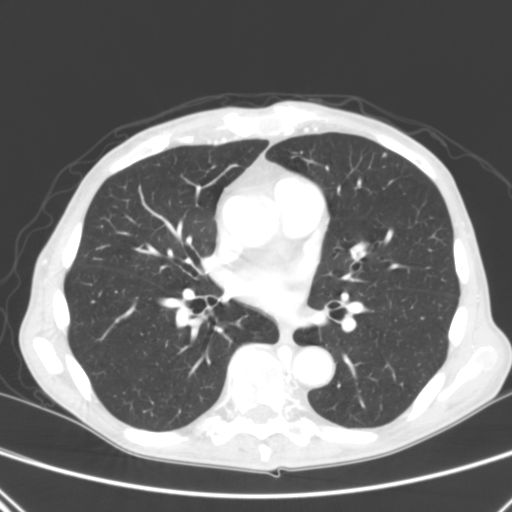
Axial slice 143 of 290 of a chest CT (slice 1 is the lowest), reconstructed with the B kernel at 120 kVp; 2.00 mm slice thickness and 327 mm image width.
Pulmonary nodule at left=381, top=153, right=387, bottom=157 (box = the union of the readers' outlines on this slice), outlined by two of the four readers; longest diameter on this slice 3.7 mm on average over the two outlines (3.6–3.7 mm). The readers' prevailing ratings and who disagreed, for the whole nodule: texture 5/5 (solid) from both readers; margin split among the readers: 4/5 (one), 5/5 (circumscribed) (one); sphericity 4/5, both readers agreeing; calcification absent from both readers; internal structure soft tissue from both readers; subtlety split among the readers: 4/5 (one), 5/5 (one); malignancy likelihood split among the readers: 2/5 (one), 3/5 (one). Scale key (1–5): texture non-solid→solid, margin indistinct→circumscribed, sphericity linear→round, subtlety extremely subtle→obvious, malignancy likelihood highly unlikely→highly suspicious of cancer. Box edges are in pixels from the top-left corner of the image.